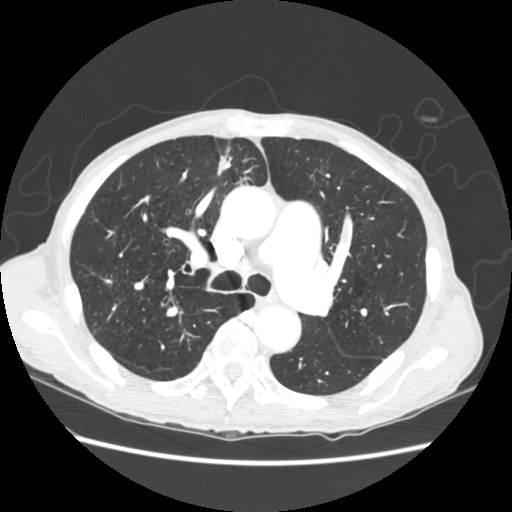
Chest CT, axial plane, 120 kVp, kernel STANDARD. Slice 149/248 from the bottom of the scan; thickness 1.25 mm; image width 360 mm.
Pulmonary nodule, outlined by one of the four readers. Box on this slice left=217, top=150, right=232, bottom=176, that reader's outline on this slice; longest diameter on this slice 19.9 mm. That reader's ratings, for the whole nodule: texture 5/5 (solid); margin 3/5; sphericity 2/5; calcification absent; internal structure soft tissue; subtlety 5/5; malignancy likelihood 2/5. Scale key (1–5): texture non-solid→solid, margin indistinct→circumscribed, sphericity linear→round, subtlety extremely subtle→obvious, malignancy likelihood highly unlikely→highly suspicious of cancer. Box edges are in pixels from the top-left corner of the image.